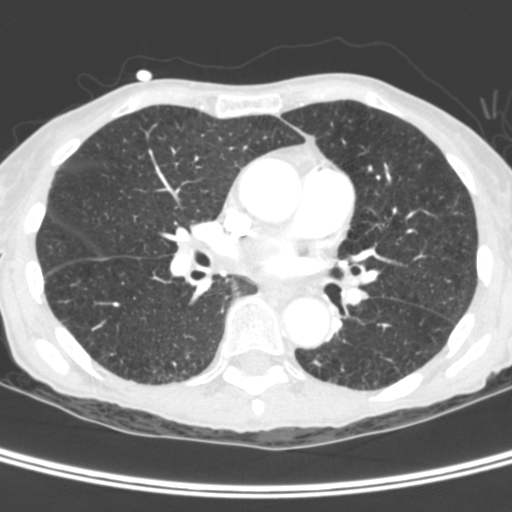
This is axial slice 199 of 400 (slice 1 is the lowest) of a chest CT; the image is 270 mm wide and the slice is 1.50 mm thick. Pulmonary nodule, outlined by three of the four readers, two of them on this slice. Box on this slice left=314, top=361, right=320, bottom=366, the union of the readers' outlines on this slice; longest diameter on this slice 4.0 mm on average over the two outlines (3.8–4.1 mm). Ratings, by the readers' most common answer with dissent counted, for the whole nodule: texture 5/5 (solid) from all three readers; most readers (two of three) put margin at 4/5, others 3/5 (one); sphericity 3/5 (ovoid) by two of three readers; the rest gave 2/5 (one); calcification absent from all three readers; internal structure soft tissue from all three readers; most readers (two of three) put subtlety at 3/5, others 5/5 (one); malignancy likelihood split among the readers: 1/5 (one), 2/5 (one), 4/5 (one). Scale key (1–5): texture non-solid→solid, margin indistinct→circumscribed, sphericity linear→round, subtlety extremely subtle→obvious, malignancy likelihood highly unlikely→highly suspicious of cancer. Box edges are in pixels from the top-left corner of the image.
Tube voltage 120 kVp; convolution kernel C.